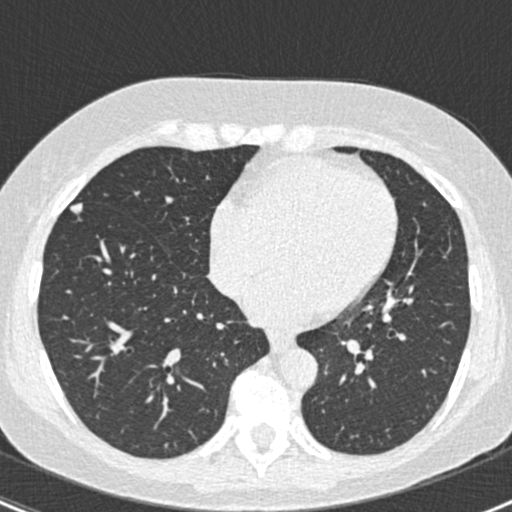
Axial chest CT slice 193 of 429 (counted from the lowest slice); tube voltage 120 kVp, convolution kernel B30f; slices 0.75 mm thick, image width 300 mm.
Pulmonary nodule at left=69, top=202, right=84, bottom=215 (box = the union of the readers' outlines on this slice), outlined by three of the four readers; the three outlines give a longest diameter on this slice between 8.4 and 9.6 mm. The readers' ratings, as ranges where they differ, for the whole nodule: texture 5/5 (solid) from all three readers; margin from 4/5 to 5/5 (circumscribed) across the three readers; sphericity from 2/5 to 3/5 (ovoid) across the three readers; calcification absent, all three readers agreeing; internal structure soft tissue from all three readers; subtlety 5/5 from all three readers; malignancy likelihood rated between 2 and 4 out of 5 by the three readers. Scale key (1–5): texture non-solid→solid, margin indistinct→circumscribed, sphericity linear→round, subtlety extremely subtle→obvious, malignancy likelihood highly unlikely→highly suspicious of cancer. Box edges are in pixels from the top-left corner of the image.